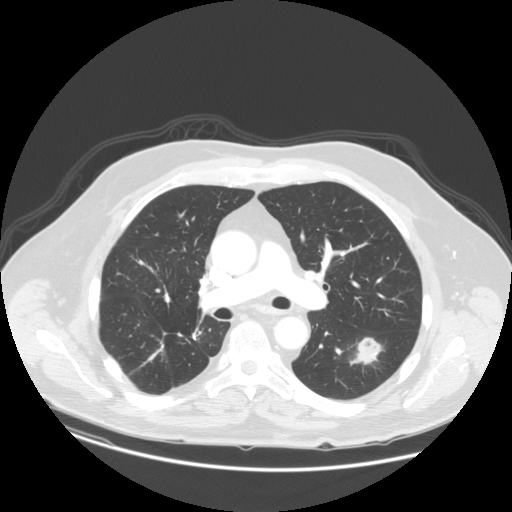
This is axial slice 77 of 140 (slice 1 is the lowest) of a chest CT; the image is 420 mm wide and the slice is 2.50 mm thick. Pulmonary nodule at left=347, top=336, right=386, bottom=370 (box = the union of the readers' outlines on this slice), outlined by all four readers; longest diameter on this slice 29.9 mm on average over the four outlines (25.8–34.3 mm). The readers' prevailing ratings and who disagreed, for the whole nodule: texture 4/5 by two of four readers; the rest gave 3/5 (part-solid) (one), 5/5 (solid) (one); margin 3/5 by three of four readers; the rest gave 4/5 (one); sphericity 4/5 by two of four readers; the rest gave 3/5 (ovoid) (one), 5/5 (round) (one); calcification absent, all four readers agreeing; internal structure soft tissue from all four readers; subtlety 5/5 from all four readers; malignancy likelihood 5/5 by two of four readers; the rest gave 3/5 (one), 4/5 (one). Scale key (1–5): texture non-solid→solid, margin indistinct→circumscribed, sphericity linear→round, subtlety extremely subtle→obvious, malignancy likelihood highly unlikely→highly suspicious of cancer. Box edges are in pixels from the top-left corner of the image.
Scan settings: 120 kVp, STANDARD reconstruction kernel.